Axial chest CT slice 91 of 127 (counted from the lowest slice); tube voltage 120 kVp, convolution kernel LUNG; slices 2.50 mm thick, image width 320 mm.
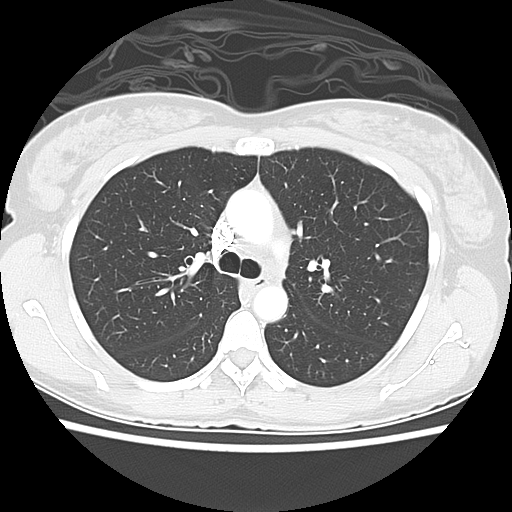
No nodule of 3 mm or larger was outlined by any of the four readers on this slice.